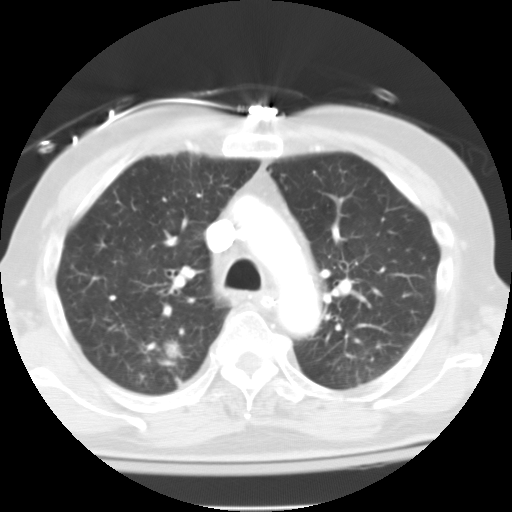
Axial slice 90 of 125 of a chest CT (slice 1 is the lowest), reconstructed with the FC10 kernel at 135 kVp; 3.00 mm slice thickness and 322 mm image width.
Pulmonary nodule at left=165, top=340, right=180, bottom=360 (box = that reader's outline on this slice), outlined once (the source holds six more outlines, not used); longest diameter on this slice 12.6 mm. Ratings by that reader, for the whole nodule: texture 4/5; margin 2/5; sphericity 2/5; calcification absent; internal structure soft tissue; subtlety 5/5; malignancy likelihood 5/5. Scale key (1–5): texture non-solid→solid, margin indistinct→circumscribed, sphericity linear→round, subtlety extremely subtle→obvious, malignancy likelihood highly unlikely→highly suspicious of cancer. Box edges are in pixels from the top-left corner of the image.